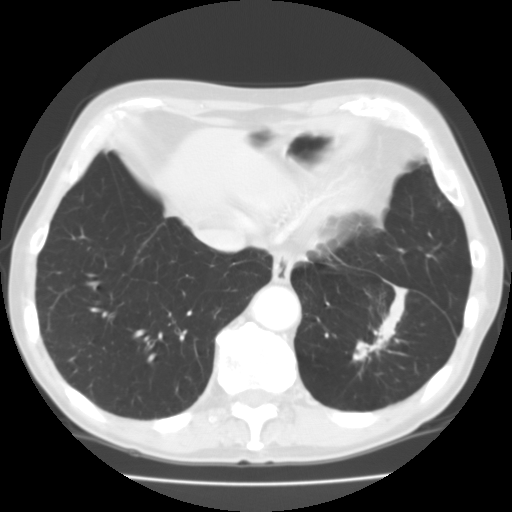
Chest CT, axial plane, 135 kVp, kernel FC01. Slice 38/129 from the bottom of the scan; thickness 3.00 mm; image width 339 mm.
Pulmonary nodule at left=352, top=340, right=374, bottom=362 (box = the union of the readers' outlines on this slice), outlined by three of the four readers; longest diameter on this slice 15.0 mm on average over the three outlines (13.1–16.6 mm). The readers' prevailing ratings and who disagreed, for the whole nodule: texture 5/5 (solid) from all three readers; margin split among the readers: 2/5 (one), 4/5 (one), 5/5 (circumscribed) (one); sphericity split among the readers: 3/5 (ovoid) (one), 4/5 (one), 5/5 (round) (one); calcification absent from all three readers; internal structure soft tissue, all three readers agreeing; subtlety 5/5 from all three readers; most readers (two of three) put malignancy likelihood at 4/5, others 3/5 (one). Scale key (1–5): texture non-solid→solid, margin indistinct→circumscribed, sphericity linear→round, subtlety extremely subtle→obvious, malignancy likelihood highly unlikely→highly suspicious of cancer. Box edges are in pixels from the top-left corner of the image.